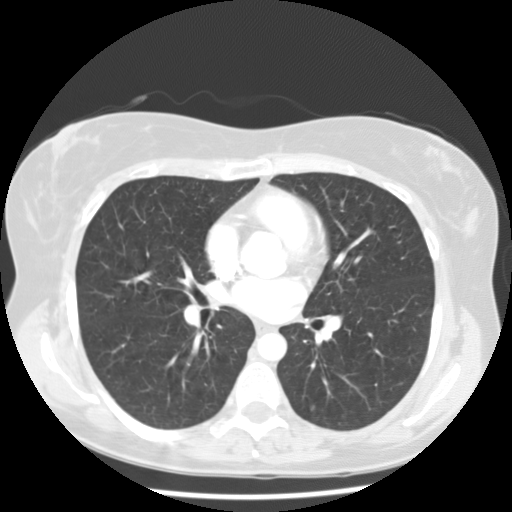
Axial slice 80 of 133 of a chest CT (slice 1 is the lowest), reconstructed with the STANDARD kernel at 120 kVp; 2.50 mm slice thickness and 340 mm image width.
Pulmonary nodule at left=309, top=404, right=316, bottom=412 (box = the union of the readers' outlines on this slice), outlined by all four readers, two of them on this slice; median longest diameter on this slice 5.3 mm (readers' outlines 4.8–5.7 mm). Median ratings and the readers' spread, for the whole nodule: median texture 5/5 (solid) (readers ranged 4/5 to 5/5 (solid)); median margin 5/5 (circumscribed) (readers ranged 3/5 to 5/5 (circumscribed)); median sphericity 5/5 (round) (readers ranged 3/5 (ovoid) to 5/5 (round)); calcification absent from all four readers; internal structure soft tissue from all four readers; subtlety 3.5/5 at the median of four readers, spread 3–4; median malignancy likelihood 3/5 (readers ranged 2–3). Scale key (1–5): texture non-solid→solid, margin indistinct→circumscribed, sphericity linear→round, subtlety extremely subtle→obvious, malignancy likelihood highly unlikely→highly suspicious of cancer. Box edges are in pixels from the top-left corner of the image.